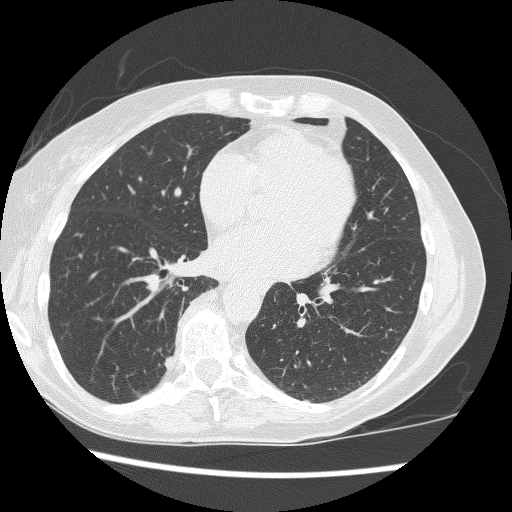
Axial slice 124 of 257 of a chest CT (slice 1 is the lowest), reconstructed with the BONE kernel at 120 kVp; 1.25 mm slice thickness and 321 mm image width.
Pulmonary nodule, outlined by all four readers. Box on this slice left=165, top=356, right=176, bottom=370, the union of the readers' outlines on this slice; longest diameter on this slice 7.9–9.6 mm across the four outlines. The readers' ratings, as ranges where they differ, for the whole nodule: texture from 4/5 to 5/5 (solid) across the four readers; margin from 3/5 to 4/5 across the four readers; sphericity from 2/5 to 3/5 (ovoid) across the four readers; calcification absent, all four readers agreeing; internal structure soft tissue, all four readers agreeing; subtlety 3–4/5 (the readers disagree); malignancy likelihood from 2/5 to 3/5 across the four readers. Scale key (1–5): texture non-solid→solid, margin indistinct→circumscribed, sphericity linear→round, subtlety extremely subtle→obvious, malignancy likelihood highly unlikely→highly suspicious of cancer. Box edges are in pixels from the top-left corner of the image.